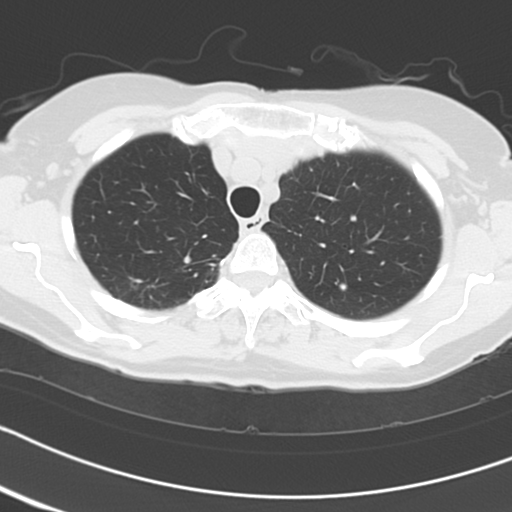
Axial slice 88 of 103 of a chest CT (slice 1 is the lowest), reconstructed with the B45f kernel at 120 kVp; 3.00 mm slice thickness and 290 mm image width.
Pulmonary nodule outlined by three of the four readers; box left=339, top=283, right=347, bottom=290 (the union of the readers' outlines on this slice); longest diameter on this slice 3.8–5.7 mm across the three outlines. Ratings across the readers, for the whole nodule: texture 5/5 (solid) from all three readers; margin 5/5 (circumscribed), all three readers agreeing; sphericity 5/5 (round) from all three readers; calcification solid calcification from all three readers; internal structure soft tissue from all three readers; subtlety from 4/5 to 5/5 across the three readers; malignancy likelihood 1/5, all three readers agreeing. Scale key (1–5): texture non-solid→solid, margin indistinct→circumscribed, sphericity linear→round, subtlety extremely subtle→obvious, malignancy likelihood highly unlikely→highly suspicious of cancer. Box edges are in pixels from the top-left corner of the image.